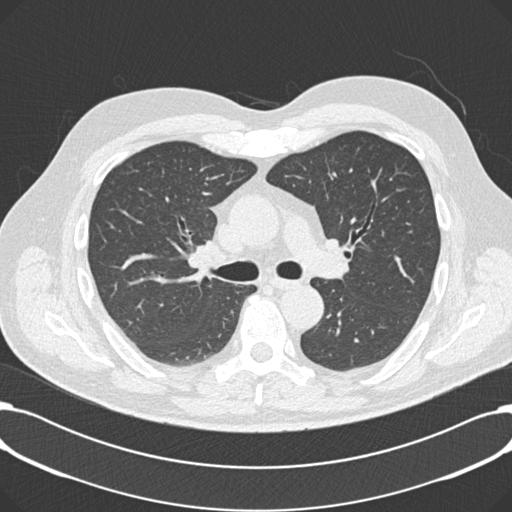
Axial chest CT slice 118 of 195 (counted from the lowest slice); tube voltage 120 kVp, convolution kernel B30f; slices 2.00 mm thick, image width 370 mm.
The readers outlined no nodule of 3 mm or more on this slice.